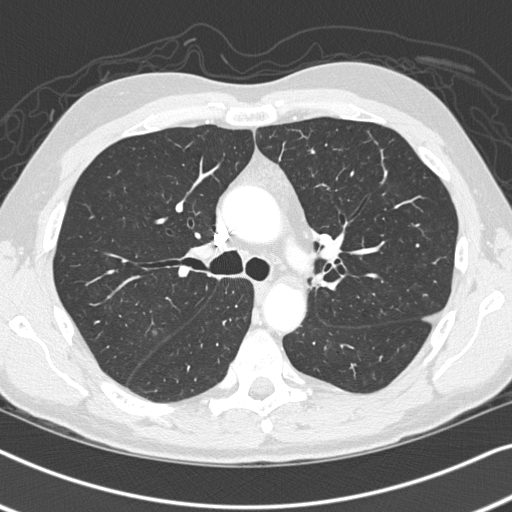
Chest CT, axial plane, 120 kVp, kernel B45f. Slice 217/326 from the bottom of the scan; thickness 1.00 mm; image width 330 mm.
Pulmonary nodule outlined by two of the four readers, one of them on this slice; box left=312, top=273, right=323, bottom=286 (the one reader's outline on this slice); longest diameter on this slice 10.2 mm. Ratings across the readers, for the whole nodule: texture 5/5 (solid), both readers agreeing; margin 5/5 (circumscribed), both readers agreeing; sphericity from 3/5 (ovoid) to 5/5 (round) across the two readers; calcification absent, both readers agreeing; internal structure soft tissue from both readers; subtlety from 3/5 to 4/5 across the two readers; malignancy likelihood rated between 2 and 3 out of 5 by the two readers. Scale key (1–5): texture non-solid→solid, margin indistinct→circumscribed, sphericity linear→round, subtlety extremely subtle→obvious, malignancy likelihood highly unlikely→highly suspicious of cancer. Box edges are in pixels from the top-left corner of the image.